Axial chest CT slice 50 of 280 (counted from the lowest slice); tube voltage 120 kVp, convolution kernel D; slices 2.00 mm thick, image width 314 mm.
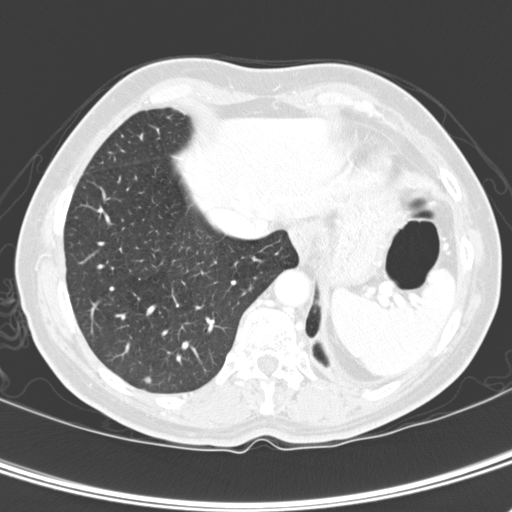
Pulmonary nodule outlined by three of the four readers; box left=144, top=376, right=153, bottom=385 (the union of the readers' outlines on this slice); median longest diameter on this slice 5.8 mm (readers' outlines 3.6–6.6 mm). Ratings, median across the readers with their spread, for the whole nodule: median texture 5/5 (solid) (readers ranged 4/5 to 5/5 (solid)); margin 5/5 (circumscribed) at the median of three readers, spread 4/5 to 5/5 (circumscribed); sphericity 4/5 at the median of three readers, spread 4/5 to 5/5 (round); calcification absent from all three readers; internal structure soft tissue, all three readers agreeing; median subtlety 3/5 (readers ranged 1–4); malignancy likelihood 3/5 at the median of three readers, spread 2–3. Scale key (1–5): texture non-solid→solid, margin indistinct→circumscribed, sphericity linear→round, subtlety extremely subtle→obvious, malignancy likelihood highly unlikely→highly suspicious of cancer. Box edges are in pixels from the top-left corner of the image.